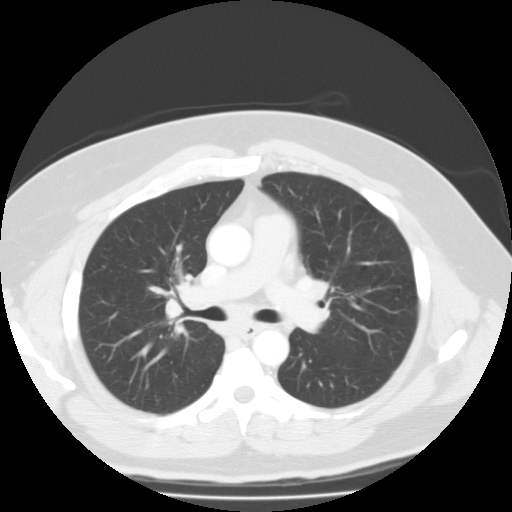
This is axial slice 82 of 126 (slice 1 is the lowest) of a chest CT; the image is 381 mm wide and the slice is 3.00 mm thick. The readers outlined no nodule of 3 mm or more on this slice.
Scan settings: 135 kVp, FC01 reconstruction kernel.